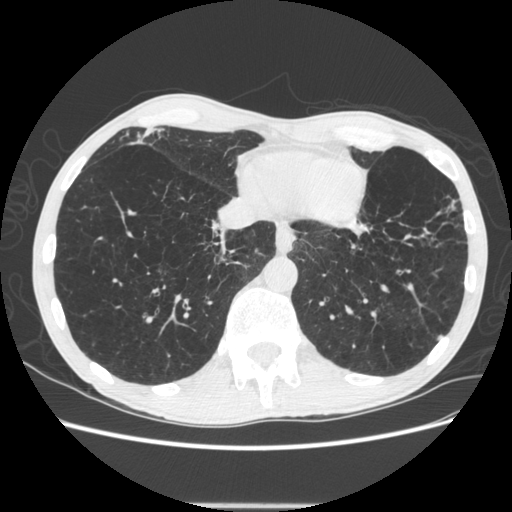
Axial chest CT slice 168 of 605 (counted from the lowest slice); tube voltage 120 kVp, convolution kernel STANDARD; slices 1.25 mm thick, image width 360 mm.
Pulmonary nodule at left=436, top=335, right=443, bottom=340 (box = that reader's outline on this slice), outlined by one of the four readers; longest diameter on this slice 6.0 mm. Ratings by that reader, for the whole nodule: texture 5/5 (solid); margin 5/5 (circumscribed); sphericity 4/5; calcification absent; internal structure soft tissue; subtlety 3/5; malignancy likelihood 3/5. Scale key (1–5): texture non-solid→solid, margin indistinct→circumscribed, sphericity linear→round, subtlety extremely subtle→obvious, malignancy likelihood highly unlikely→highly suspicious of cancer. Box edges are in pixels from the top-left corner of the image.